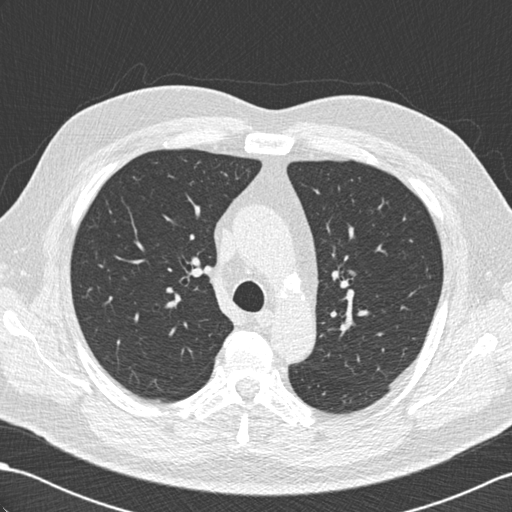
Axial slice 146 of 203 of a chest CT (slice 1 is the lowest), reconstructed with the B30f kernel at 120 kVp; 2.00 mm slice thickness and 350 mm image width.
Pulmonary nodule, outlined by one of the four readers. Box on this slice left=348, top=270, right=356, bottom=276, that reader's outline on this slice; longest diameter on this slice 6.4 mm. That reader's ratings, for the whole nodule: texture 4/5; margin 5/5 (circumscribed); sphericity 4/5; calcification non-central calcification; internal structure soft tissue; subtlety 4/5; malignancy likelihood 2/5. Scale key (1–5): texture non-solid→solid, margin indistinct→circumscribed, sphericity linear→round, subtlety extremely subtle→obvious, malignancy likelihood highly unlikely→highly suspicious of cancer. Box edges are in pixels from the top-left corner of the image.